Axial chest CT slice 75 of 238 (counted from the lowest slice); tube voltage 120 kVp, convolution kernel STANDARD; slices 1.25 mm thick, image width 360 mm.
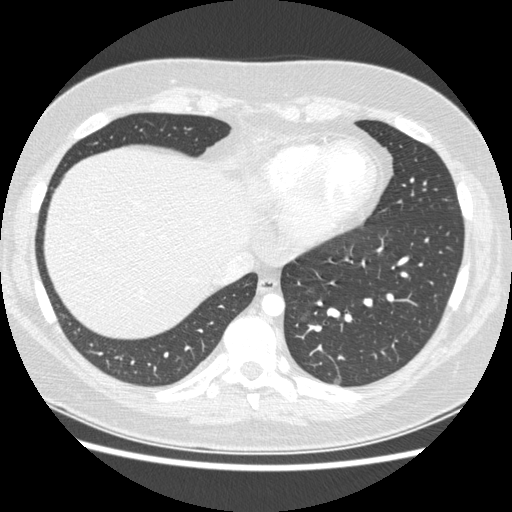
Pulmonary nodule at left=332, top=377, right=341, bottom=386 (box = the union of the readers' outlines on this slice), outlined by two of the four readers; median longest diameter on this slice 7.1 mm (readers' outlines 5.7–8.5 mm). Ratings, median across the readers with their spread, for the whole nodule: texture 1/5 (non-solid), both readers agreeing; median margin 2.5/5 (readers ranged 2/5 to 3/5); sphericity 3.5/5 at the median of two readers, spread 3/5 (ovoid) to 4/5; calcification absent, both readers agreeing; internal structure soft tissue, both readers agreeing; subtlety 3/5 at the median of two readers, spread 2–4; malignancy likelihood 2.5/5 at the median of two readers, spread 2–3. Scale key (1–5): texture non-solid→solid, margin indistinct→circumscribed, sphericity linear→round, subtlety extremely subtle→obvious, malignancy likelihood highly unlikely→highly suspicious of cancer. Box edges are in pixels from the top-left corner of the image.